One axial slice (112 of 131, counting up from the lowest) of a chest CT acquired at 120 kVp with the STANDARD kernel; the image is 360 mm wide and the slice is 2.50 mm thick.
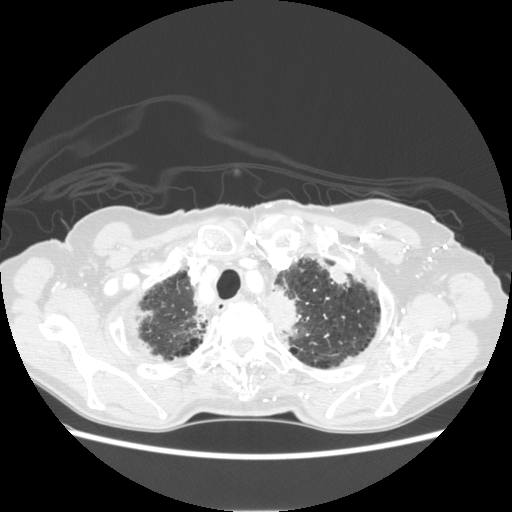
Pulmonary nodule, outlined by all four readers. Box on this slice left=319, top=258, right=349, bottom=285, the union of the readers' outlines on this slice; longest diameter on this slice 17.7 mm on average over the four outlines (14.2–24.9 mm). Ratings, by the readers' most common answer with dissent counted, for the whole nodule: texture 5/5 (solid), all four readers agreeing; margin 5/5 (circumscribed) by two of four readers; the rest gave 3/5 (one), 4/5 (one); most readers (three of four) put sphericity at 5/5 (round), others 3/5 (ovoid) (one); calcification absent, all four readers agreeing; internal structure soft tissue, all four readers agreeing; subtlety 5/5 by two of four readers; the rest gave 3/5 (one), 4/5 (one); malignancy likelihood 5/5 by two of four readers; the rest gave 2/5 (one), 4/5 (one). Scale key (1–5): texture non-solid→solid, margin indistinct→circumscribed, sphericity linear→round, subtlety extremely subtle→obvious, malignancy likelihood highly unlikely→highly suspicious of cancer. Box edges are in pixels from the top-left corner of the image.